Axial slice 129 of 458 of a chest CT (slice 1 is the lowest), reconstructed with the STANDARD kernel at 120 kVp; 1.25 mm slice thickness and 320 mm image width.
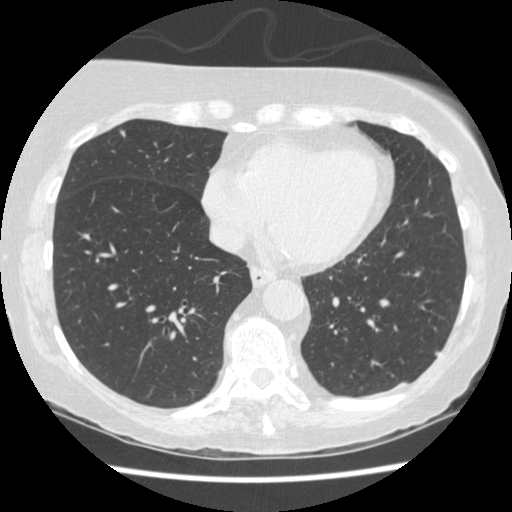
Pulmonary nodule, outlined by all four readers. Box on this slice left=433, top=350, right=441, bottom=357, the union of the readers' outlines on this slice; median longest diameter on this slice 4.5 mm (readers' outlines 3.1–5.2 mm). Median ratings and the readers' spread, for the whole nodule: median texture 5/5 (solid) (readers ranged 4/5 to 5/5 (solid)); median margin 5/5 (circumscribed) (readers ranged 3/5 to 5/5 (circumscribed)); median sphericity 4/5 (readers ranged 2/5 to 4/5); calcification absent from all four readers; internal structure soft tissue from all four readers; median subtlety 4/5 (readers ranged 3–5); malignancy likelihood 2.5/5 at the median of four readers, spread 2–3. Scale key (1–5): texture non-solid→solid, margin indistinct→circumscribed, sphericity linear→round, subtlety extremely subtle→obvious, malignancy likelihood highly unlikely→highly suspicious of cancer. Box edges are in pixels from the top-left corner of the image.